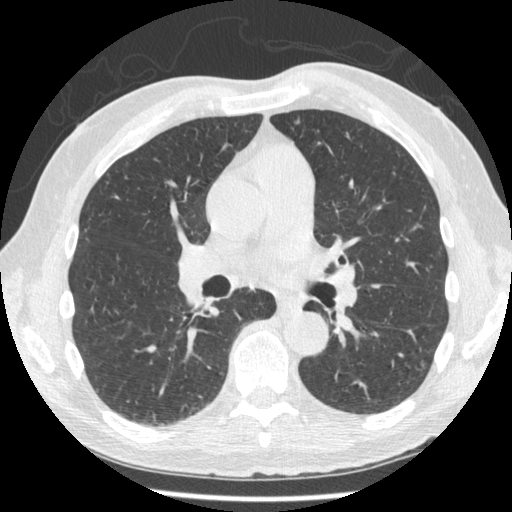
Axial slice 252 of 481 of a chest CT (slice 1 is the lowest), reconstructed with the STANDARD kernel at 120 kVp; 1.25 mm slice thickness and 340 mm image width.
Two pulmonary nodules on this slice, listed from the image's left to its right. (1) Pulmonary nodule outlined by one of the four readers; box left=294, top=117, right=300, bottom=124 (that reader's outline on this slice); longest diameter on this slice 5.6 mm. That reader's ratings, for the whole nodule: texture 5/5 (solid); margin 5/5 (circumscribed); sphericity 3/5 (ovoid); calcification absent; internal structure soft tissue; subtlety 4/5; malignancy likelihood 3/5. (2) Pulmonary nodule outlined by one of the four readers; box left=421, top=361, right=426, bottom=368 (that reader's outline on this slice); longest diameter on this slice 5.4 mm. Ratings by that reader, for the whole nodule: texture 4/5; margin 5/5 (circumscribed); sphericity 4/5; calcification absent; internal structure soft tissue; subtlety 3/5; malignancy likelihood 3/5. Scale key (1–5): texture non-solid→solid, margin indistinct→circumscribed, sphericity linear→round, subtlety extremely subtle→obvious, malignancy likelihood highly unlikely→highly suspicious of cancer. Box edges are in pixels from the top-left corner of the image.